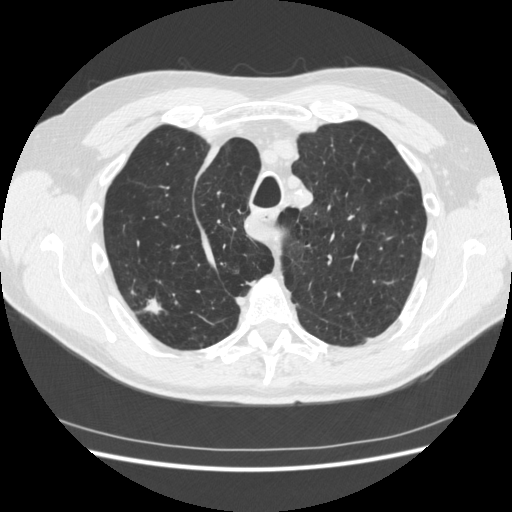
Axial chest CT slice 357 of 481 (counted from the lowest slice); 1.25 mm thick, image width 360 mm. Two pulmonary nodules are outlined on this slice; from the image's left to its right: (1) Pulmonary nodule, outlined by all four readers. Box on this slice left=136, top=288, right=170, bottom=317, the union of the readers' outlines on this slice; longest diameter on this slice 16.8 mm on average over the four outlines (13.6–24.2 mm). The readers' prevailing ratings and who disagreed, for the whole nodule: texture 5/5 (solid) by three of four readers; the rest gave 4/5 (one); margin split among the readers: 1/5 (indistinct) (one), 2/5 (one), 3/5 (one), 4/5 (one); sphericity split among the readers: 2/5 (one), 3/5 (ovoid) (one), 4/5 (one), 5/5 (round) (one); calcification absent, all four readers agreeing; internal structure soft tissue from all four readers; subtlety 5/5 from all four readers; malignancy likelihood 5/5 by three of four readers; the rest gave 4/5 (one). (2) Pulmonary nodule, outlined by three of the four readers, one of them on this slice. Box on this slice left=246, top=281, right=254, bottom=285, the one reader's outline on this slice; longest diameter on this slice 6.0 mm. Ratings across the readers, for the whole nodule: texture 5/5 (solid), all three readers agreeing; margin from 1/5 (indistinct) to 4/5 across the three readers; sphericity from 2/5 to 3/5 (ovoid) across the three readers; calcification absent from all three readers; internal structure soft tissue, all three readers agreeing; subtlety rated between 4 and 5 out of 5 by the three readers; malignancy likelihood from 3/5 to 5/5 across the three readers. Scale key (1–5): texture non-solid→solid, margin indistinct→circumscribed, sphericity linear→round, subtlety extremely subtle→obvious, malignancy likelihood highly unlikely→highly suspicious of cancer. Box edges are in pixels from the top-left corner of the image.
Scan settings: 120 kVp, STANDARD reconstruction kernel.